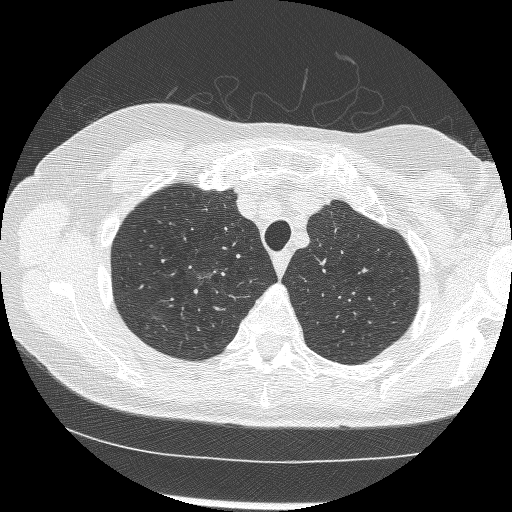
One axial slice (204 of 246, counting up from the lowest) of a chest CT acquired at 120 kVp with the BONE kernel; the image is 300 mm wide and the slice is 1.25 mm thick.
Pulmonary nodule outlined by all four readers, one of them on this slice; box left=199, top=271, right=209, bottom=280 (the one reader's outline on this slice); longest diameter on this slice 6.8 mm. The readers' prevailing ratings and who disagreed, for the whole nodule: texture 5/5 (solid) by two of four readers; the rest gave 3/5 (part-solid) (one), 4/5 (one); margin 3/5 by two of four readers; the rest gave 1/5 (indistinct) (one), 2/5 (one); sphericity 2/5 by three of four readers; the rest gave 3/5 (ovoid) (one); calcification absent from all four readers; internal structure soft tissue, all four readers agreeing; subtlety 3/5 by two of four readers; the rest gave 4/5 (one), 5/5 (one); malignancy likelihood 4/5 by two of four readers; the rest gave 3/5 (one), 5/5 (one). Scale key (1–5): texture non-solid→solid, margin indistinct→circumscribed, sphericity linear→round, subtlety extremely subtle→obvious, malignancy likelihood highly unlikely→highly suspicious of cancer. Box edges are in pixels from the top-left corner of the image.